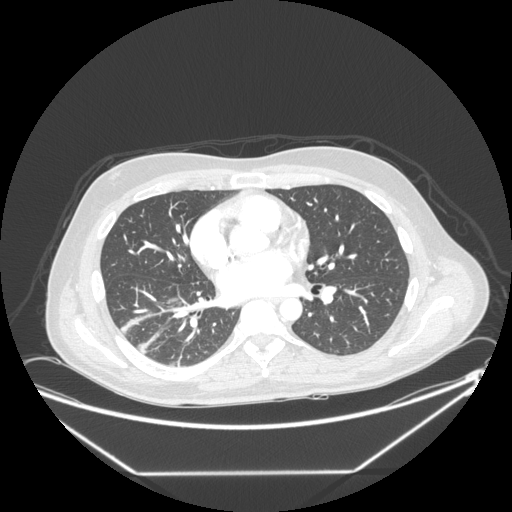
Chest CT, axial plane, 120 kVp, kernel STANDARD. Slice 121/246 from the bottom of the scan; thickness 1.25 mm; image width 440 mm.
Pulmonary nodule at left=138, top=343, right=147, bottom=354 (box = the union of the readers' outlines on this slice), outlined by all four readers, three of them on this slice; median longest diameter on this slice 7.4 mm (readers' outlines 6.9–10.8 mm). Ratings, median across the readers with their spread, for the whole nodule: texture 5/5 (solid) from all four readers; median margin 4.5/5 (readers ranged 4/5 to 5/5 (circumscribed)); median sphericity 4.5/5 (readers ranged 3/5 (ovoid) to 5/5 (round)); calcification absent, all four readers agreeing; internal structure soft tissue from all four readers; subtlety 3.5/5 at the median of four readers, spread 3–4; malignancy likelihood 3/5 at the median of four readers, spread 2–3. Scale key (1–5): texture non-solid→solid, margin indistinct→circumscribed, sphericity linear→round, subtlety extremely subtle→obvious, malignancy likelihood highly unlikely→highly suspicious of cancer. Box edges are in pixels from the top-left corner of the image.